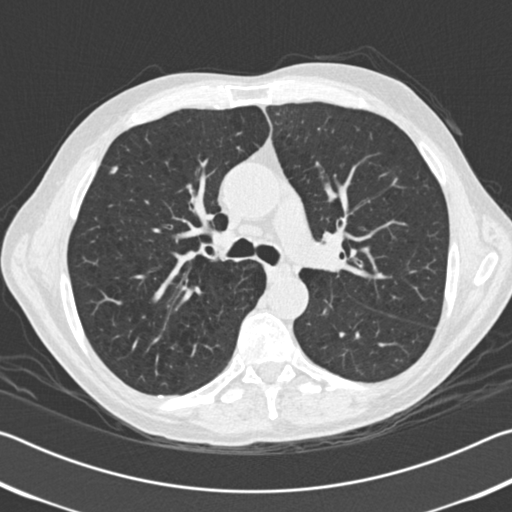
Chest CT, axial plane, 120 kVp, kernel B30f. Slice 119/192 from the bottom of the scan; thickness 2.00 mm; image width 340 mm.
Pulmonary nodule, outlined by all four readers. Box on this slice left=108, top=165, right=119, bottom=175, the union of the readers' outlines on this slice; median longest diameter on this slice 7.3 mm (readers' outlines 6.6–8.0 mm). Ratings, median across the readers with their spread, for the whole nodule: texture 5/5 (solid) at the median of four readers, spread 4/5 to 5/5 (solid); median margin 4.5/5 (readers ranged 4/5 to 5/5 (circumscribed)); median sphericity 3.5/5 (readers ranged 3/5 (ovoid) to 5/5 (round)); calcification absent from all four readers; internal structure soft tissue, all four readers agreeing; median subtlety 4/5 (readers ranged 3–5); median malignancy likelihood 3/5 (readers ranged 2–4). Scale key (1–5): texture non-solid→solid, margin indistinct→circumscribed, sphericity linear→round, subtlety extremely subtle→obvious, malignancy likelihood highly unlikely→highly suspicious of cancer. Box edges are in pixels from the top-left corner of the image.